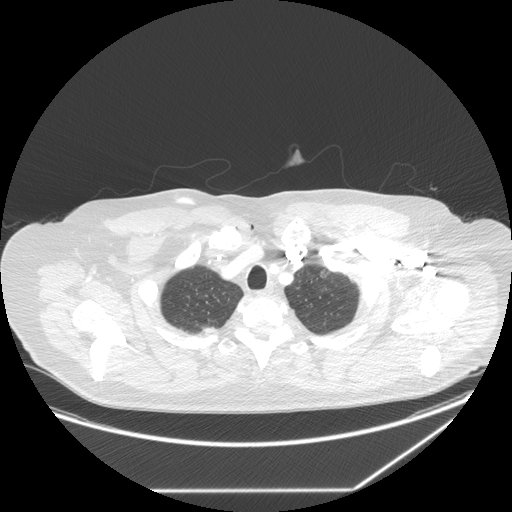
One axial slice (225 of 258, counting up from the lowest) of a chest CT acquired at 120 kVp with the STANDARD kernel; the image is 440 mm wide and the slice is 1.25 mm thick.
Pulmonary nodule at left=320, top=270, right=329, bottom=278 (box = the one reader's outline on this slice), outlined by all four readers, one of them on this slice; longest diameter on this slice 8.6 mm. Ratings, median across the readers with their spread, for the whole nodule: texture 5/5 (solid) from all four readers; median margin 4.5/5 (readers ranged 4/5 to 5/5 (circumscribed)); median sphericity 3.5/5 (readers ranged 3/5 (ovoid) to 5/5 (round)); calcification absent, all four readers agreeing; internal structure soft tissue from all four readers; median subtlety 5/5 (readers ranged 4–5); malignancy likelihood 3.5/5 at the median of four readers, spread 3–4. Scale key (1–5): texture non-solid→solid, margin indistinct→circumscribed, sphericity linear→round, subtlety extremely subtle→obvious, malignancy likelihood highly unlikely→highly suspicious of cancer. Box edges are in pixels from the top-left corner of the image.